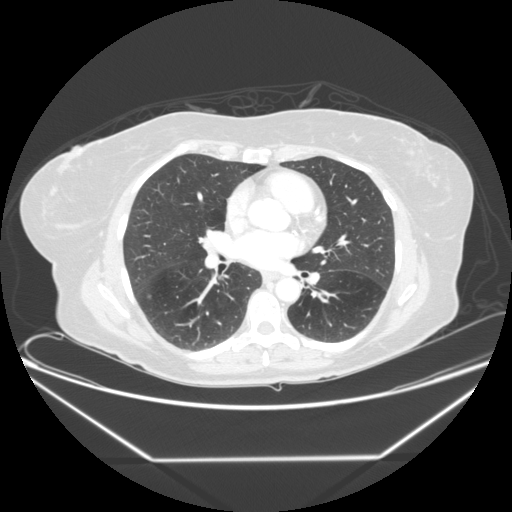
Chest CT, axial plane, 120 kVp, kernel STANDARD. Slice 118/245 from the bottom of the scan; thickness 1.25 mm; image width 423 mm.
Pulmonary nodule at left=146, top=294, right=152, bottom=299 (box = the union of the readers' outlines on this slice), outlined by three of the four readers; longest diameter on this slice 4.1 mm on average over the three outlines (2.3–5.3 mm). The readers' prevailing ratings and who disagreed, for the whole nodule: texture 5/5 (solid) from all three readers; margin 5/5 (circumscribed) by two of three readers; the rest gave 3/5 (one); most readers (two of three) put sphericity at 5/5 (round), others 4/5 (one); calcification absent, all three readers agreeing; internal structure soft tissue from all three readers; most readers (two of three) put subtlety at 3/5, others 2/5 (one); most readers (two of three) put malignancy likelihood at 2/5, others 3/5 (one). Scale key (1–5): texture non-solid→solid, margin indistinct→circumscribed, sphericity linear→round, subtlety extremely subtle→obvious, malignancy likelihood highly unlikely→highly suspicious of cancer. Box edges are in pixels from the top-left corner of the image.